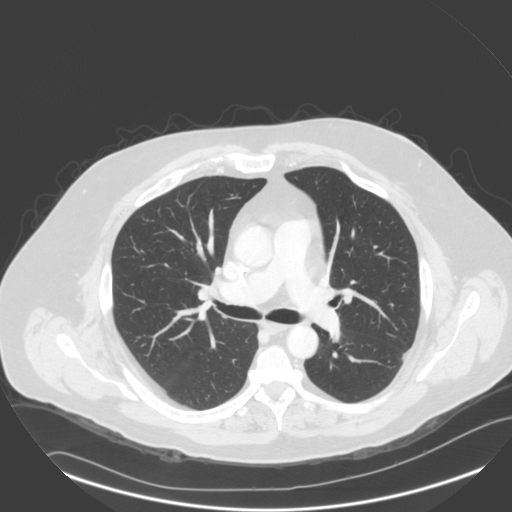
Axial chest CT slice 192 of 305 (counted from the lowest slice); 2.00 mm thick, image width 427 mm. Pulmonary nodule outlined by all four readers, one of them on this slice; box left=157, top=354, right=161, bottom=358 (the one reader's outline on this slice); longest diameter on this slice 4.7 mm. Median ratings and the readers' spread, for the whole nodule: texture 5/5 (solid) from all four readers; margin 5/5 (circumscribed), all four readers agreeing; median sphericity 4/5 (readers ranged 4/5 to 5/5 (round)); calcification absent from all four readers; internal structure soft tissue from all four readers; subtlety 5/5 at the median of four readers, spread 4–5; malignancy likelihood 3/5 at the median of four readers, spread 2–3. Scale key (1–5): texture non-solid→solid, margin indistinct→circumscribed, sphericity linear→round, subtlety extremely subtle→obvious, malignancy likelihood highly unlikely→highly suspicious of cancer. Box edges are in pixels from the top-left corner of the image.
Scan settings: 140 kVp, B reconstruction kernel.